Axial chest CT slice 305 of 636 (counted from the lowest slice); tube voltage 120 kVp, convolution kernel B30f; slices 0.60 mm thick, image width 353 mm.
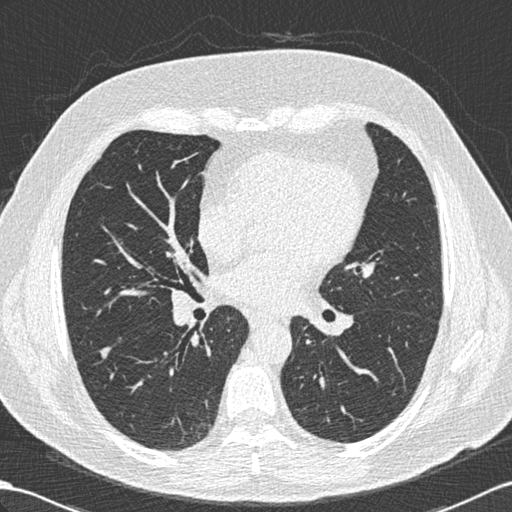
Pulmonary nodule at left=99, top=346, right=112, bottom=360 (box = the union of the readers' outlines on this slice), outlined by all four readers; longest diameter on this slice 10.1 mm on average over the four outlines (9.0–11.1 mm). The readers' prevailing ratings and who disagreed, for the whole nodule: texture 5/5 (solid) by three of four readers; the rest gave 4/5 (one); margin 4/5 by two of four readers; the rest gave 3/5 (one), 5/5 (circumscribed) (one); sphericity 3/5 (ovoid), all four readers agreeing; calcification absent from all four readers; internal structure soft tissue, all four readers agreeing; subtlety 4/5 by two of four readers; the rest gave 3/5 (one), 5/5 (one); malignancy likelihood 3/5 from all four readers. Scale key (1–5): texture non-solid→solid, margin indistinct→circumscribed, sphericity linear→round, subtlety extremely subtle→obvious, malignancy likelihood highly unlikely→highly suspicious of cancer. Box edges are in pixels from the top-left corner of the image.